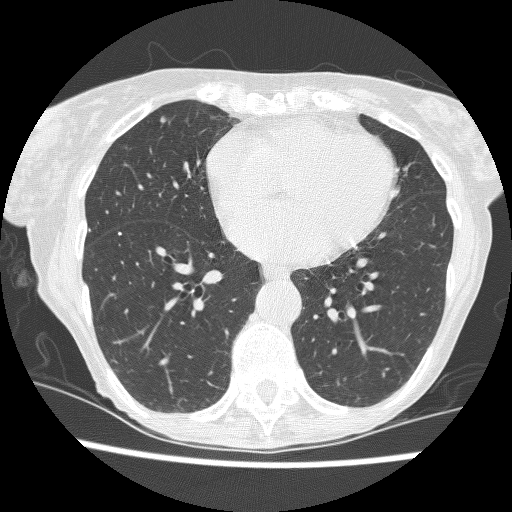
Axial chest CT slice 101 of 240 (counted from the lowest slice); 1.25 mm thick, image width 290 mm. Pulmonary nodule, outlined by all four readers. Box on this slice left=159, top=116, right=168, bottom=124, the union of the readers' outlines on this slice; median longest diameter on this slice 4.4 mm (readers' outlines 4.1–5.2 mm). Median ratings and the readers' spread, for the whole nodule: texture 4/5 at the median of four readers, spread 4/5 to 5/5 (solid); median margin 4/5 (readers ranged 2/5 to 4/5); sphericity 3.5/5 at the median of four readers, spread 3/5 (ovoid) to 5/5 (round); calcification absent, all four readers agreeing; internal structure soft tissue, all four readers agreeing; subtlety 3.5/5 at the median of four readers, spread 3–4; median malignancy likelihood 3/5 (readers ranged 2–4). Scale key (1–5): texture non-solid→solid, margin indistinct→circumscribed, sphericity linear→round, subtlety extremely subtle→obvious, malignancy likelihood highly unlikely→highly suspicious of cancer. Box edges are in pixels from the top-left corner of the image.
Acquired at 120 kVp and reconstructed with the BONE kernel.